Axial chest CT slice 32 of 106 (counted from the lowest slice); tube voltage 120 kVp, convolution kernel B31f; slices 3.00 mm thick, image width 361 mm.
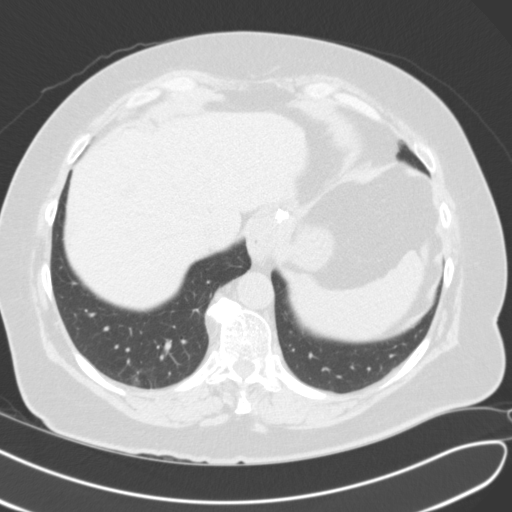
Pulmonary nodule outlined by all four readers, one of them on this slice; box left=133, top=377, right=139, bottom=384 (the one reader's outline on this slice); longest diameter on this slice 5.7 mm. The readers' prevailing ratings and who disagreed, for the whole nodule: texture 5/5 (solid) by three of four readers; the rest gave 4/5 (one); margin 4/5 by two of four readers; the rest gave 3/5 (one), 5/5 (circumscribed) (one); most readers (three of four) put sphericity at 5/5 (round), others 4/5 (one); calcification absent, all four readers agreeing; internal structure soft tissue by three of four readers, air (one); most readers (three of four) put subtlety at 5/5, others 4/5 (one); malignancy likelihood 3/5 by two of four readers; the rest gave 1/5 (one), 5/5 (one). Scale key (1–5): texture non-solid→solid, margin indistinct→circumscribed, sphericity linear→round, subtlety extremely subtle→obvious, malignancy likelihood highly unlikely→highly suspicious of cancer. Box edges are in pixels from the top-left corner of the image.